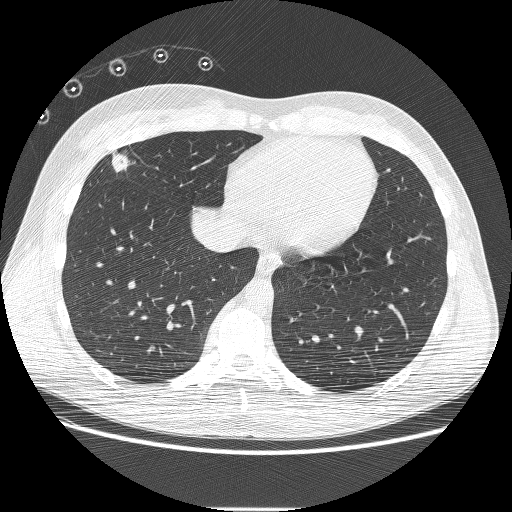
One axial slice (65 of 230, counting up from the lowest) of a chest CT acquired at 120 kVp with the BONE kernel; the image is 375 mm wide and the slice is 1.25 mm thick.
Pulmonary nodule at left=111, top=151, right=135, bottom=173 (box = the union of the readers' outlines on this slice), outlined by all four readers; the four outlines give a longest diameter on this slice between 15.8 and 17.7 mm. Ratings across the readers, for the whole nodule: texture 5/5 (solid), all four readers agreeing; margin from 3/5 to 5/5 (circumscribed) across the four readers; sphericity from 3/5 (ovoid) to 4/5 across the four readers; calcification absent from all four readers; internal structure soft tissue from all four readers; subtlety 5/5, all four readers agreeing; malignancy likelihood 4–5/5 (the readers disagree). Scale key (1–5): texture non-solid→solid, margin indistinct→circumscribed, sphericity linear→round, subtlety extremely subtle→obvious, malignancy likelihood highly unlikely→highly suspicious of cancer. Box edges are in pixels from the top-left corner of the image.